Axial slice 123 of 213 of a chest CT (slice 1 is the lowest), reconstructed with the BONE kernel at 120 kVp; 1.25 mm slice thickness and 331 mm image width.
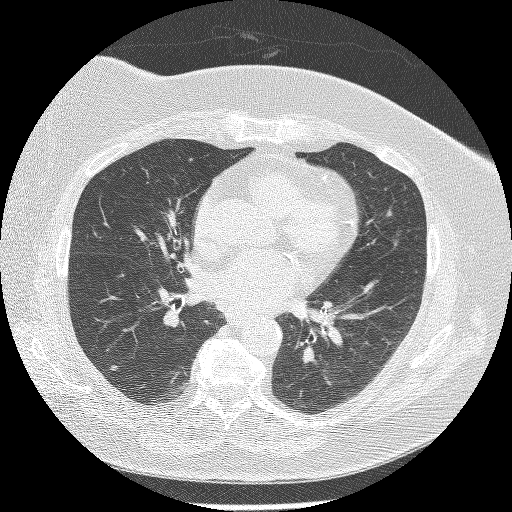
Pulmonary nodule, outlined by three of the four readers. Box on this slice left=109, top=364, right=118, bottom=371, the union of the readers' outlines on this slice; longest diameter on this slice 5.5 mm on average over the three outlines (4.9–6.1 mm). Ratings, by the readers' most common answer with dissent counted, for the whole nodule: texture split among the readers: 3/5 (part-solid) (one), 4/5 (one), 5/5 (solid) (one); margin split among the readers: 1/5 (indistinct) (one), 3/5 (one), 4/5 (one); sphericity 4/5 by two of three readers; the rest gave 3/5 (ovoid) (one); calcification absent from all three readers; internal structure soft tissue, all three readers agreeing; most readers (two of three) put subtlety at 4/5, others 3/5 (one); malignancy likelihood split among the readers: 2/5 (one), 3/5 (one), 4/5 (one). Scale key (1–5): texture non-solid→solid, margin indistinct→circumscribed, sphericity linear→round, subtlety extremely subtle→obvious, malignancy likelihood highly unlikely→highly suspicious of cancer. Box edges are in pixels from the top-left corner of the image.